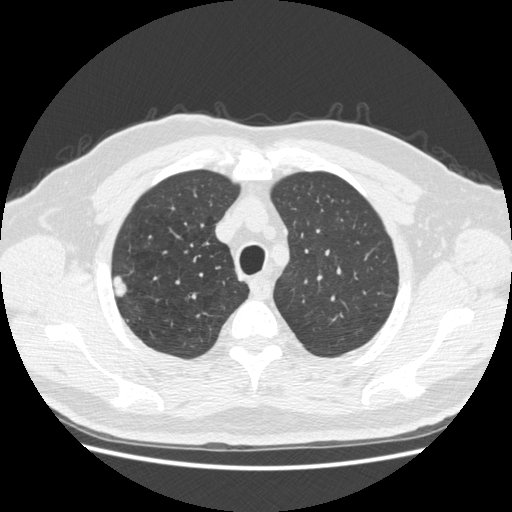
Axial slice 372 of 465 of a chest CT (slice 1 is the lowest), reconstructed with the STANDARD kernel at 120 kVp; 1.25 mm slice thickness and 360 mm image width.
Pulmonary nodule, outlined by all four readers. Box on this slice left=112, top=276, right=128, bottom=298, the union of the readers' outlines on this slice; median longest diameter on this slice 15.6 mm (readers' outlines 14.0–16.1 mm). Ratings, median across the readers with their spread, for the whole nodule: texture 5/5 (solid) from all four readers; margin 5/5 (circumscribed) at the median of four readers, spread 4/5 to 5/5 (circumscribed); median sphericity 3.5/5 (readers ranged 3/5 (ovoid) to 5/5 (round)); calcification absent from all four readers; internal structure soft tissue, all four readers agreeing; median subtlety 5/5 (readers ranged 4–5); malignancy likelihood 4/5 at the median of four readers, spread 2–5. Scale key (1–5): texture non-solid→solid, margin indistinct→circumscribed, sphericity linear→round, subtlety extremely subtle→obvious, malignancy likelihood highly unlikely→highly suspicious of cancer. Box edges are in pixels from the top-left corner of the image.